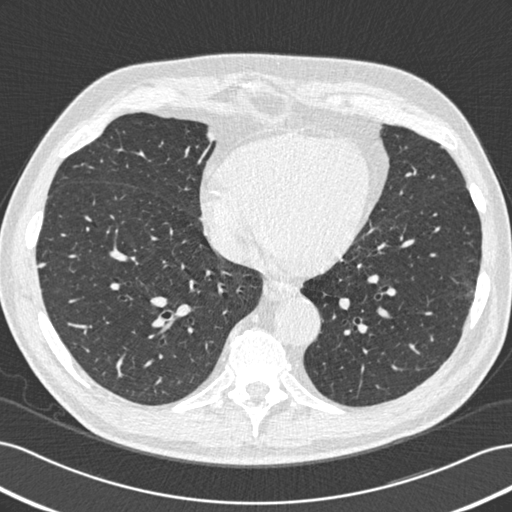
Slice 200/506 of a chest CT, counting up from the lowest; image width 358 mm, slice thickness 0.75 mm. Pulmonary nodule at left=37, top=263, right=47, bottom=269 (box = the union of the readers' outlines on this slice), outlined by all four readers; median longest diameter on this slice 6.3 mm (readers' outlines 5.1–7.2 mm). Ratings, median across the readers with their spread, for the whole nodule: texture 5/5 (solid), all four readers agreeing; margin 4/5 at the median of four readers, spread 3/5 to 5/5 (circumscribed); median sphericity 5/5 (round) (readers ranged 3/5 (ovoid) to 5/5 (round)); calcification absent from all four readers; internal structure soft tissue from all four readers; median subtlety 4/5 (readers ranged 3–5); median malignancy likelihood 2.5/5 (readers ranged 1–4). Scale key (1–5): texture non-solid→solid, margin indistinct→circumscribed, sphericity linear→round, subtlety extremely subtle→obvious, malignancy likelihood highly unlikely→highly suspicious of cancer. Box edges are in pixels from the top-left corner of the image.
Tube voltage 120 kVp; convolution kernel B30f.